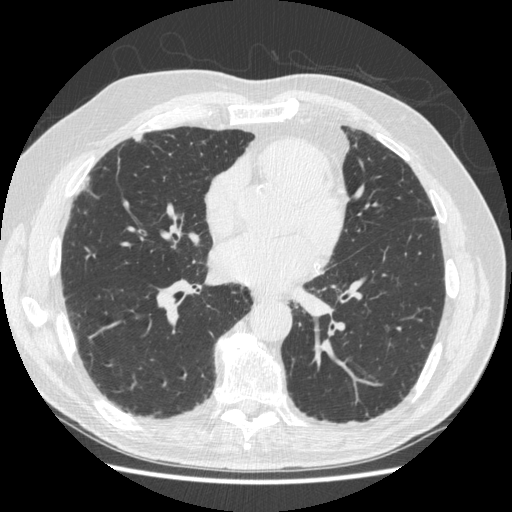
Axial chest CT slice 229 of 497 (counted from the lowest slice); tube voltage 120 kVp, convolution kernel STANDARD; slices 1.25 mm thick, image width 360 mm.
Pulmonary nodule outlined by all four readers, one of them on this slice; box left=132, top=133, right=143, bottom=143 (the one reader's outline on this slice); longest diameter on this slice 8.5 mm. The readers' ratings, as ranges where they differ, for the whole nodule: texture from 1/5 (non-solid) to 5/5 (solid) across the four readers; margin from 2/5 to 4/5 across the four readers; sphericity from 3/5 (ovoid) to 5/5 (round) across the four readers; calcification absent, all four readers agreeing; internal structure soft tissue from all four readers; subtlety 1–5/5 (the readers disagree); malignancy likelihood from 2/5 to 4/5 across the four readers. Scale key (1–5): texture non-solid→solid, margin indistinct→circumscribed, sphericity linear→round, subtlety extremely subtle→obvious, malignancy likelihood highly unlikely→highly suspicious of cancer. Box edges are in pixels from the top-left corner of the image.